Chest CT, axial plane, 120 kVp, kernel B. Slice 164/290 from the bottom of the scan; thickness 2.00 mm; image width 327 mm.
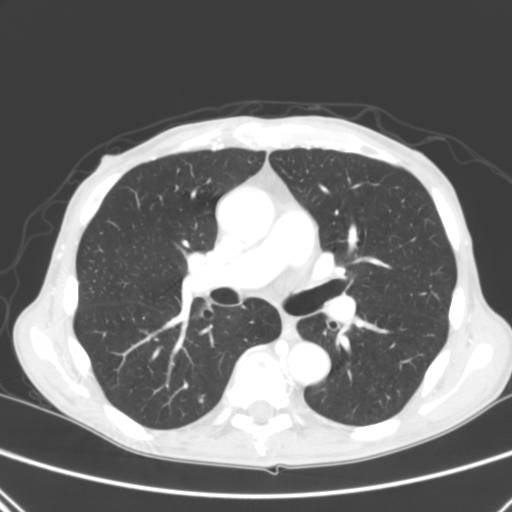
Pulmonary nodule at left=198, top=395, right=205, bottom=404 (box = the union of the readers' outlines on this slice), outlined by three of the four readers; median longest diameter on this slice 5.5 mm (readers' outlines 2.7–6.9 mm). Ratings, median across the readers with their spread, for the whole nodule: texture 5/5 (solid) at the median of three readers, spread 3/5 (part-solid) to 5/5 (solid); margin 3/5 at the median of three readers, spread 2/5 to 4/5; median sphericity 3/5 (ovoid) (readers ranged 2/5 to 4/5); calcification absent from all three readers; internal structure soft tissue, all three readers agreeing; median subtlety 4/5 (readers ranged 2–4); malignancy likelihood 3/5 at the median of three readers, spread 2–4. Scale key (1–5): texture non-solid→solid, margin indistinct→circumscribed, sphericity linear→round, subtlety extremely subtle→obvious, malignancy likelihood highly unlikely→highly suspicious of cancer. Box edges are in pixels from the top-left corner of the image.